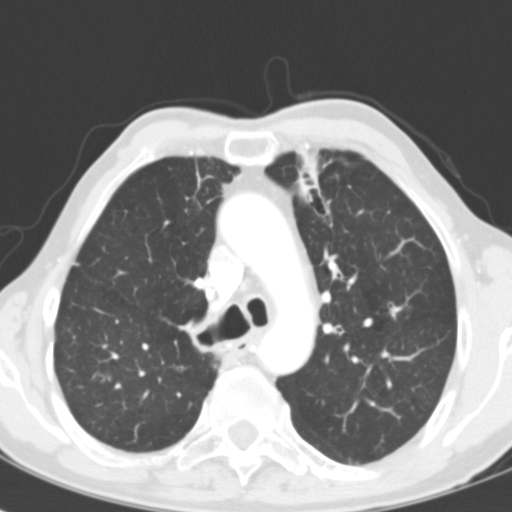
This is axial slice 79 of 116 (slice 1 is the lowest) of a chest CT; the image is 280 mm wide and the slice is 3.00 mm thick. Two pulmonary nodules are outlined on this slice; from the image's left to its right: (1) Pulmonary nodule at left=108, top=376, right=112, bottom=381 (box = the one reader's outline on this slice), outlined by all four readers, one of them on this slice; longest diameter on this slice 3.5 mm. Ratings, by the readers' most common answer with dissent counted, for the whole nodule: texture 5/5 (solid), all four readers agreeing; most readers (three of four) put margin at 5/5 (circumscribed), others 4/5 (one); most readers (three of four) put sphericity at 5/5 (round), others 4/5 (one); calcification absent, all four readers agreeing; internal structure soft tissue by three of four readers, air (one); subtlety 5/5 from all four readers; malignancy likelihood split among the readers: 3/5 (two), 5/5 (two). (2) Pulmonary nodule outlined by two of the four readers, one of them on this slice; box left=173, top=364, right=184, bottom=371 (the one reader's outline on this slice); longest diameter on this slice 7.1 mm. Ratings across the readers, for the whole nodule: texture 5/5 (solid), both readers agreeing; margin 4/5 from both readers; sphericity 3/5 (ovoid), both readers agreeing; calcification absent from both readers; internal structure soft tissue, both readers agreeing; subtlety 2–5/5 (the readers disagree); malignancy likelihood 3–4/5 (the readers disagree). Scale key (1–5): texture non-solid→solid, margin indistinct→circumscribed, sphericity linear→round, subtlety extremely subtle→obvious, malignancy likelihood highly unlikely→highly suspicious of cancer. Box edges are in pixels from the top-left corner of the image.
Acquired at 120 kVp and reconstructed with the B31f kernel.